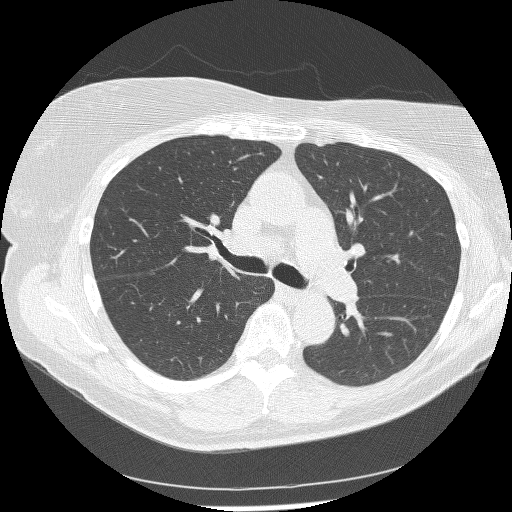
Axial chest CT slice 172 of 255 (counted from the lowest slice); 1.25 mm thick, image width 335 mm. No nodule 3 mm or larger was outlined here by any reader.
Acquired at 120 kVp and reconstructed with the BONE kernel.